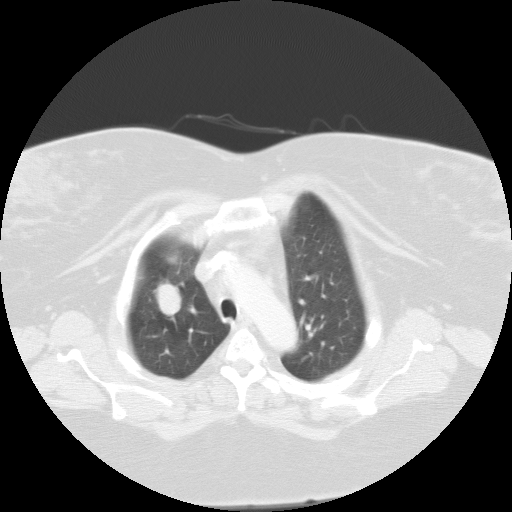
This is axial slice 83 of 102 (slice 1 is the lowest) of a chest CT; the image is 414 mm wide and the slice is 3.00 mm thick. Pulmonary nodule, outlined by all four readers. Box on this slice left=153, top=281, right=182, bottom=317, the union of the readers' outlines on this slice; longest diameter on this slice 23.1–29.5 mm across the four outlines. The readers' ratings, as ranges where they differ, for the whole nodule: texture 5/5 (solid) from all four readers; margin 5/5 (circumscribed), all four readers agreeing; sphericity from 4/5 to 5/5 (round) across the four readers; calcification absent from all four readers; internal structure soft tissue from all four readers; subtlety 5/5, all four readers agreeing; malignancy likelihood from 2/5 to 5/5 across the four readers. Scale key (1–5): texture non-solid→solid, margin indistinct→circumscribed, sphericity linear→round, subtlety extremely subtle→obvious, malignancy likelihood highly unlikely→highly suspicious of cancer. Box edges are in pixels from the top-left corner of the image.
Scan settings: 135 kVp, FC01 reconstruction kernel.